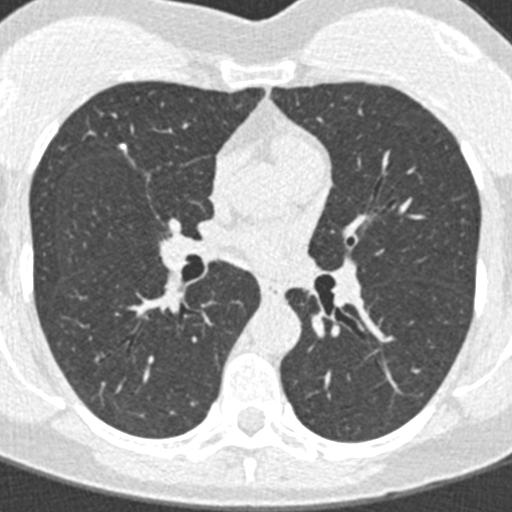
Chest CT, axial plane, 120 kVp, kernel B30f. Slice 202/376 from the bottom of the scan; thickness 0.75 mm; image width 236 mm.
Pulmonary nodule at left=118, top=142, right=127, bottom=153 (box = the union of the readers' outlines on this slice), outlined by three of the four readers; longest diameter on this slice 4.2–5.0 mm across the three outlines. The readers' ratings, as ranges where they differ, for the whole nodule: texture 5/5 (solid), all three readers agreeing; margin from 4/5 to 5/5 (circumscribed) across the three readers; sphericity from 3/5 (ovoid) to 4/5 across the three readers; calcification: solid calcification (two), absent (one); internal structure soft tissue, all three readers agreeing; subtlety from 3/5 to 5/5 across the three readers; malignancy likelihood 1–3/5 (the readers disagree). Scale key (1–5): texture non-solid→solid, margin indistinct→circumscribed, sphericity linear→round, subtlety extremely subtle→obvious, malignancy likelihood highly unlikely→highly suspicious of cancer. Box edges are in pixels from the top-left corner of the image.